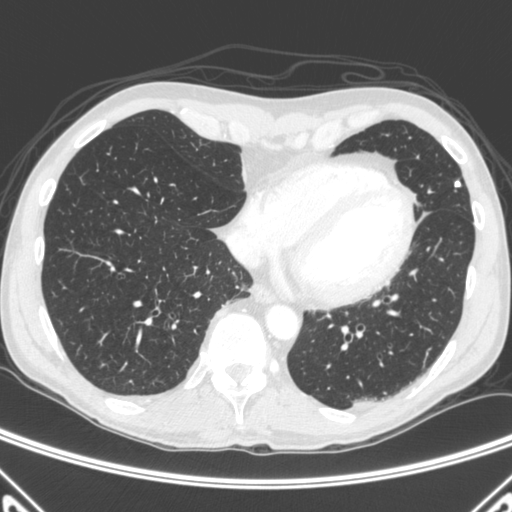
Axial chest CT slice 136 of 445 (counted from the lowest slice); tube voltage 120 kVp, convolution kernel C; slices 1.50 mm thick, image width 346 mm.
Pulmonary nodule outlined by all four readers; box left=454, top=180, right=462, bottom=188 (the union of the readers' outlines on this slice); longest diameter on this slice 5.3–6.4 mm across the four outlines. The readers' ratings, as ranges where they differ, for the whole nodule: texture from 4/5 to 5/5 (solid) across the four readers; margin 5/5 (circumscribed), all four readers agreeing; sphericity from 4/5 to 5/5 (round) across the four readers; calcification: solid calcification (three), central calcification (one); internal structure soft tissue from all four readers; subtlety 5/5, all four readers agreeing; malignancy likelihood 1/5, all four readers agreeing. Scale key (1–5): texture non-solid→solid, margin indistinct→circumscribed, sphericity linear→round, subtlety extremely subtle→obvious, malignancy likelihood highly unlikely→highly suspicious of cancer. Box edges are in pixels from the top-left corner of the image.